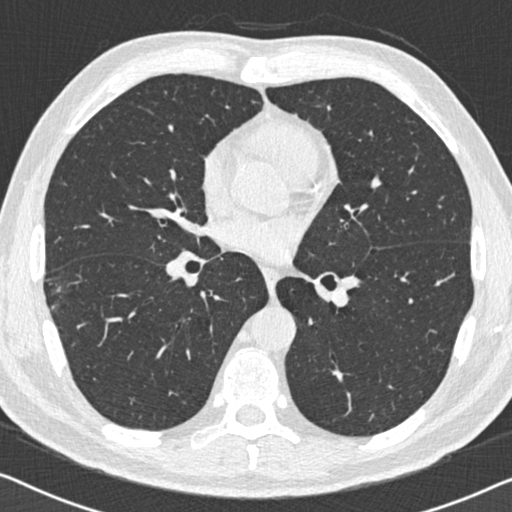
Chest CT, axial plane, 120 kVp, kernel B30f. Slice 310/558 from the bottom of the scan; thickness 0.75 mm; image width 332 mm.
Pulmonary nodule at left=50, top=283, right=66, bottom=314 (box = the one reader's outline on this slice), outlined by all four readers, one of them on this slice; longest diameter on this slice 20.1 mm. Median ratings and the readers' spread, for the whole nodule: median texture 4.5/5 (readers ranged 3/5 (part-solid) to 5/5 (solid)); margin 3/5 at the median of four readers, spread 1/5 (indistinct) to 4/5; median sphericity 3/5 (ovoid) (readers ranged 2/5 to 4/5); calcification absent from all four readers; internal structure soft tissue, all four readers agreeing; subtlety 5/5 at the median of four readers, spread 4–5; malignancy likelihood 4/5 at the median of four readers, spread 4–5. Scale key (1–5): texture non-solid→solid, margin indistinct→circumscribed, sphericity linear→round, subtlety extremely subtle→obvious, malignancy likelihood highly unlikely→highly suspicious of cancer. Box edges are in pixels from the top-left corner of the image.